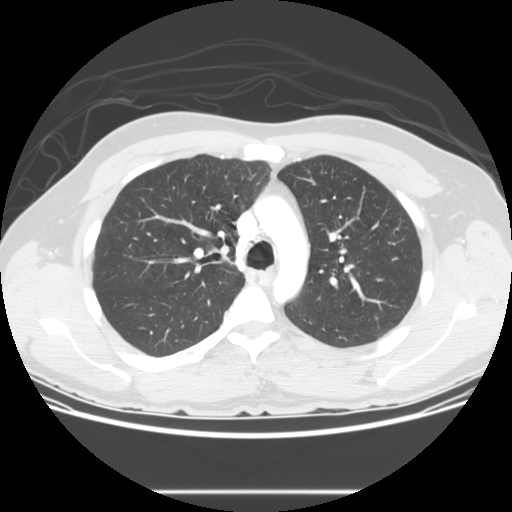
Axial chest CT slice 77 of 119 (counted from the lowest slice); tube voltage 120 kVp, convolution kernel STANDARD; slices 2.50 mm thick, image width 380 mm.
No nodule 3 mm or larger was outlined here by any reader.